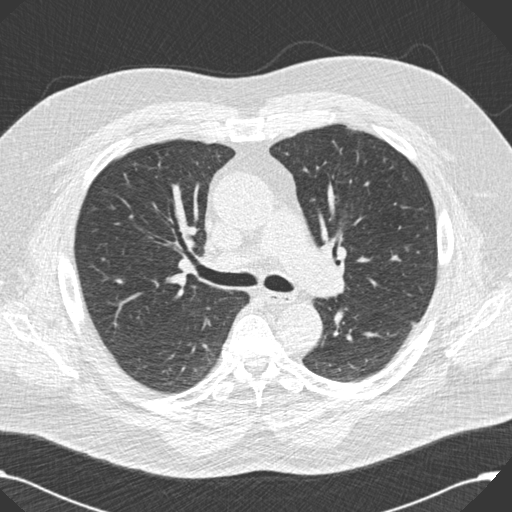
Axial chest CT slice 109 of 176 (counted from the lowest slice); tube voltage 120 kVp, convolution kernel B30f; slices 2.00 mm thick, image width 380 mm.
Pulmonary nodule outlined by all four readers, one of them on this slice; box left=405, top=246, right=408, bottom=251 (the one reader's outline on this slice); longest diameter on this slice 4.0 mm. Ratings, median across the readers with their spread, for the whole nodule: texture 5/5 (solid), all four readers agreeing; median margin 5/5 (circumscribed) (readers ranged 4/5 to 5/5 (circumscribed)); median sphericity 4/5 (readers ranged 4/5 to 5/5 (round)); calcification split among the readers: absent (two), non-central calcification (two); internal structure soft tissue from all four readers; median subtlety 5/5 (readers ranged 3–5); malignancy likelihood 2.5/5 at the median of four readers, spread 2–4. Scale key (1–5): texture non-solid→solid, margin indistinct→circumscribed, sphericity linear→round, subtlety extremely subtle→obvious, malignancy likelihood highly unlikely→highly suspicious of cancer. Box edges are in pixels from the top-left corner of the image.